One axial slice (56 of 127, counting up from the lowest) of a chest CT acquired at 140 kVp with the BONE kernel; the image is 340 mm wide and the slice is 2.50 mm thick.
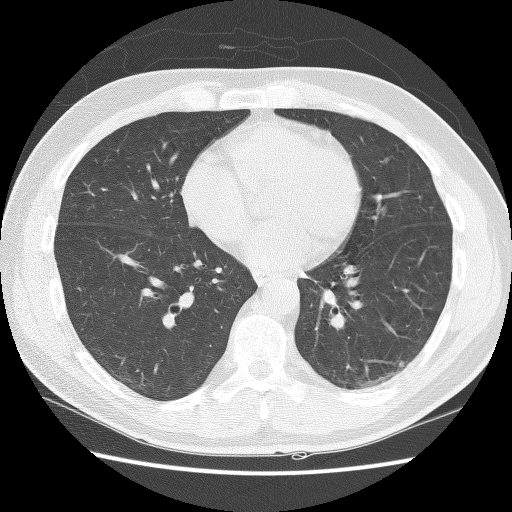
Pulmonary nodule at left=399, top=361, right=405, bottom=368 (box = the union of the readers' outlines on this slice), outlined by all four readers; median longest diameter on this slice 4.8 mm (readers' outlines 3.3–5.4 mm). Median ratings and the readers' spread, for the whole nodule: median texture 4.5/5 (readers ranged 3/5 (part-solid) to 5/5 (solid)); margin 3/5 at the median of four readers, spread 3/5 to 5/5 (circumscribed); sphericity 4/5 at the median of four readers, spread 3/5 (ovoid) to 4/5; calcification absent from all four readers; internal structure soft tissue from all four readers; median subtlety 2.5/5 (readers ranged 2–4); malignancy likelihood 3/5 at the median of four readers, spread 2–3. Scale key (1–5): texture non-solid→solid, margin indistinct→circumscribed, sphericity linear→round, subtlety extremely subtle→obvious, malignancy likelihood highly unlikely→highly suspicious of cancer. Box edges are in pixels from the top-left corner of the image.